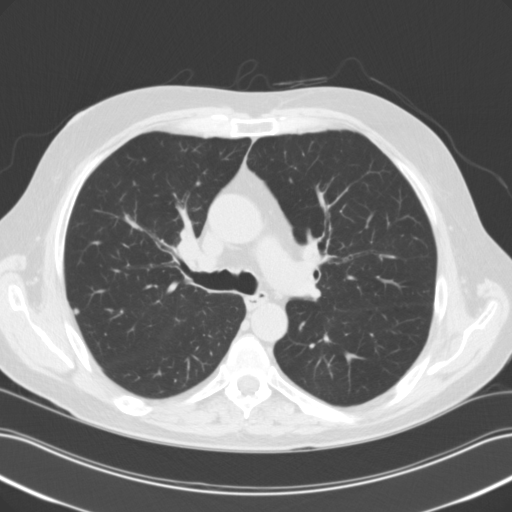
Axial slice 75 of 118 of a chest CT (slice 1 is the lowest), reconstructed with the B31f kernel at 120 kVp; 3.00 mm slice thickness and 362 mm image width.
Pulmonary nodule outlined by three of the four readers; box left=73, top=308, right=79, bottom=315 (the union of the readers' outlines on this slice); median longest diameter on this slice 5.1 mm (readers' outlines 4.0–5.5 mm). Ratings, median across the readers with their spread, for the whole nodule: texture 5/5 (solid) at the median of three readers, spread 4/5 to 5/5 (solid); margin 4/5, all three readers agreeing; sphericity 4/5 from all three readers; calcification absent, all three readers agreeing; internal structure soft tissue, all three readers agreeing; median subtlety 4/5 (readers ranged 2–5); malignancy likelihood 3/5 at the median of three readers, spread 2–3. Scale key (1–5): texture non-solid→solid, margin indistinct→circumscribed, sphericity linear→round, subtlety extremely subtle→obvious, malignancy likelihood highly unlikely→highly suspicious of cancer. Box edges are in pixels from the top-left corner of the image.